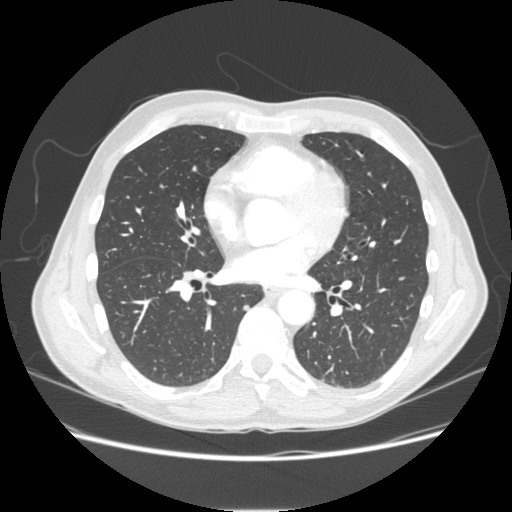
Axial chest CT slice 113 of 253 (counted from the lowest slice); 1.25 mm thick, image width 380 mm. Two pulmonary nodules on this slice, listed from the image's left to its right. (1) Pulmonary nodule, outlined by two of the four readers. Box on this slice left=159, top=183, right=165, bottom=189, the union of the readers' outlines on this slice; longest diameter on this slice 4.4 mm on average over the two outlines (4.2–4.7 mm). Ratings, by the readers' most common answer with dissent counted, for the whole nodule: texture 5/5 (solid) from both readers; margin split among the readers: 4/5 (one), 5/5 (circumscribed) (one); sphericity split among the readers: 2/5 (one), 5/5 (round) (one); calcification absent, both readers agreeing; internal structure soft tissue from both readers; subtlety 2/5, both readers agreeing; malignancy likelihood split among the readers: 2/5 (one), 3/5 (one). (2) Pulmonary nodule outlined by three of the four readers; box left=243, top=305, right=251, bottom=311 (the union of the readers' outlines on this slice); longest diameter on this slice 5.9 mm on average over the three outlines (5.7–6.1 mm). The readers' prevailing ratings and who disagreed, for the whole nodule: texture 5/5 (solid) from all three readers; margin 5/5 (circumscribed), all three readers agreeing; most readers (two of three) put sphericity at 5/5 (round), others 3/5 (ovoid) (one); calcification absent, all three readers agreeing; internal structure soft tissue from all three readers; subtlety 3/5, all three readers agreeing; most readers (two of three) put malignancy likelihood at 3/5, others 2/5 (one). Scale key (1–5): texture non-solid→solid, margin indistinct→circumscribed, sphericity linear→round, subtlety extremely subtle→obvious, malignancy likelihood highly unlikely→highly suspicious of cancer. Box edges are in pixels from the top-left corner of the image.
Scan settings: 120 kVp, STANDARD reconstruction kernel.